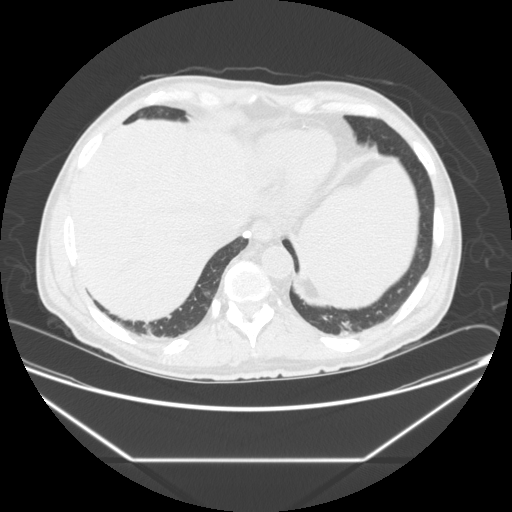
Axial chest CT slice 55 of 251 (counted from the lowest slice); tube voltage 120 kVp, convolution kernel STANDARD; slices 1.25 mm thick, image width 414 mm.
Pulmonary nodule, outlined by one of the four readers. Box on this slice left=243, top=231, right=252, bottom=238, that reader's outline on this slice; longest diameter on this slice 8.0 mm. Ratings by that reader, for the whole nodule: texture 5/5 (solid); margin 5/5 (circumscribed); sphericity 5/5 (round); calcification solid calcification; internal structure soft tissue; subtlety 5/5; malignancy likelihood 1/5. Scale key (1–5): texture non-solid→solid, margin indistinct→circumscribed, sphericity linear→round, subtlety extremely subtle→obvious, malignancy likelihood highly unlikely→highly suspicious of cancer. Box edges are in pixels from the top-left corner of the image.